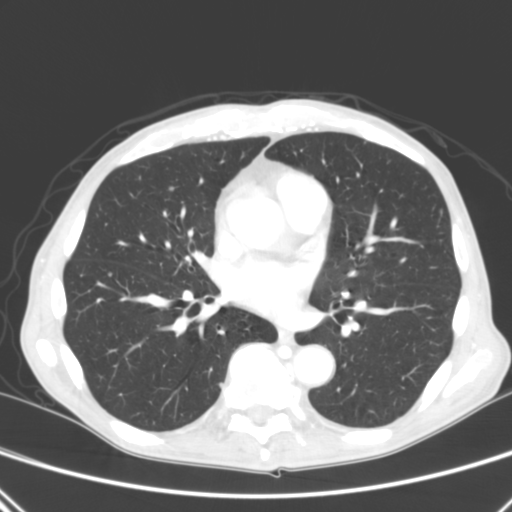
This is axial slice 138 of 290 (slice 1 is the lowest) of a chest CT; the image is 327 mm wide and the slice is 2.00 mm thick. Two pulmonary nodules are outlined on this slice; from the image's left to its right: (1) Pulmonary nodule, outlined by one of the four readers. Box on this slice left=169, top=187, right=174, bottom=190, that reader's outline on this slice; longest diameter on this slice 3.7 mm. That reader's ratings, for the whole nodule: texture 5/5 (solid); margin 5/5 (circumscribed); sphericity 5/5 (round); calcification absent; internal structure soft tissue; subtlety 5/5; malignancy likelihood 3/5. (2) Pulmonary nodule outlined by one of the four readers; box left=219, top=382, right=223, bottom=387 (that reader's outline on this slice); longest diameter on this slice 3.4 mm. Ratings by that reader, for the whole nodule: texture 5/5 (solid); margin 5/5 (circumscribed); sphericity 4/5; calcification absent; internal structure soft tissue; subtlety 5/5; malignancy likelihood 3/5. Scale key (1–5): texture non-solid→solid, margin indistinct→circumscribed, sphericity linear→round, subtlety extremely subtle→obvious, malignancy likelihood highly unlikely→highly suspicious of cancer. Box edges are in pixels from the top-left corner of the image.
Scan settings: 120 kVp, B reconstruction kernel.